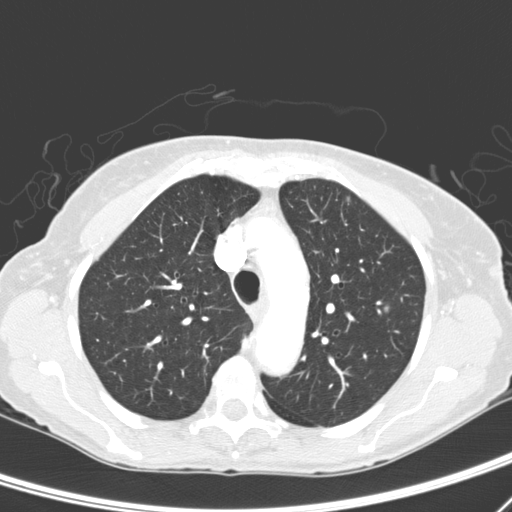
One axial slice (213 of 276, counting up from the lowest) of a chest CT acquired at 120 kVp with the D kernel; the image is 316 mm wide and the slice is 2.00 mm thick.
Pulmonary nodule at left=381, top=304, right=390, bottom=314 (box = the union of the readers' outlines on this slice), outlined by three of the four readers; median longest diameter on this slice 6.4 mm (readers' outlines 4.0–6.6 mm). Median ratings and the readers' spread, for the whole nodule: texture 4/5 at the median of three readers, spread 1/5 (non-solid) to 5/5 (solid); margin 3/5 at the median of three readers, spread 2/5 to 5/5 (circumscribed); median sphericity 4/5 (readers ranged 3/5 (ovoid) to 4/5); calcification absent from all three readers; internal structure soft tissue from all three readers; subtlety 3/5 at the median of three readers, spread 2–4; median malignancy likelihood 3/5 (readers ranged 1–3). Scale key (1–5): texture non-solid→solid, margin indistinct→circumscribed, sphericity linear→round, subtlety extremely subtle→obvious, malignancy likelihood highly unlikely→highly suspicious of cancer. Box edges are in pixels from the top-left corner of the image.